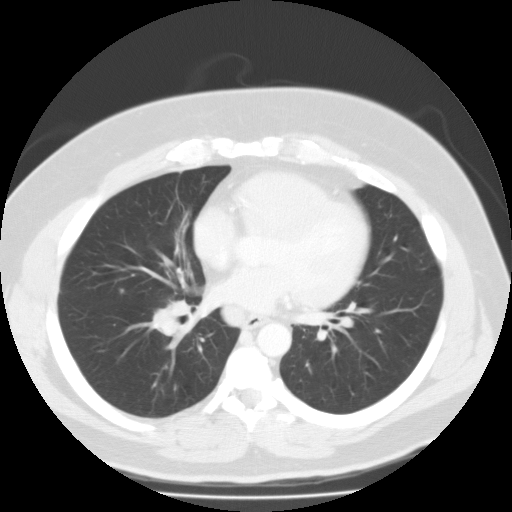
Axial chest CT slice 66 of 126 (counted from the lowest slice); 3.00 mm thick, image width 381 mm. Pulmonary nodule, outlined by three of the four readers. Box on this slice left=119, top=288, right=125, bottom=294, the union of the readers' outlines on this slice; longest diameter on this slice 3.7–5.8 mm across the three outlines. The readers' ratings, as ranges where they differ, for the whole nodule: texture from 3/5 (part-solid) to 5/5 (solid) across the three readers; margin from 2/5 to 5/5 (circumscribed) across the three readers; sphericity from 1/5 (linear) to 5/5 (round) across the three readers; calcification absent, all three readers agreeing; internal structure soft tissue, all three readers agreeing; subtlety 3/5, all three readers agreeing; malignancy likelihood 1–2/5 (the readers disagree). Scale key (1–5): texture non-solid→solid, margin indistinct→circumscribed, sphericity linear→round, subtlety extremely subtle→obvious, malignancy likelihood highly unlikely→highly suspicious of cancer. Box edges are in pixels from the top-left corner of the image.
Scan settings: 135 kVp, FC01 reconstruction kernel.